Chest CT, axial plane, 120 kVp, kernel STANDARD. Slice 211/261 from the bottom of the scan; thickness 1.25 mm; image width 350 mm.
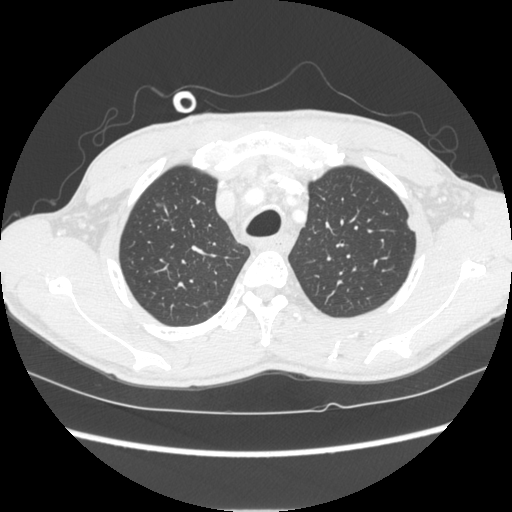
Two pulmonary nodules on this slice, listed from the image's left to its right. (1) Pulmonary nodule at left=155, top=203, right=161, bottom=208 (box = the one reader's outline on this slice), outlined by all four readers, one of them on this slice; longest diameter on this slice 4.3 mm. Ratings across the readers, for the whole nodule: texture 5/5 (solid), all four readers agreeing; margin 5/5 (circumscribed) from all four readers; sphericity from 4/5 to 5/5 (round) across the four readers; calcification absent from all four readers; internal structure soft tissue from all four readers; subtlety rated between 3 and 5 out of 5 by the four readers; malignancy likelihood 2–5/5 (the readers disagree). (2) Pulmonary nodule outlined by all four readers; box left=407, top=216, right=415, bottom=232 (the union of the readers' outlines on this slice); longest diameter on this slice 10.1 mm on average over the four outlines (9.2–11.7 mm). The readers' prevailing ratings and who disagreed, for the whole nodule: texture 5/5 (solid) from all four readers; margin 5/5 (circumscribed) from all four readers; sphericity 4/5 by two of four readers; the rest gave 3/5 (ovoid) (one), 5/5 (round) (one); calcification absent, all four readers agreeing; internal structure soft tissue, all four readers agreeing; subtlety 5/5 by two of four readers; the rest gave 3/5 (one), 4/5 (one); malignancy likelihood split among the readers: 2/5 (one), 3/5 (one), 4/5 (one), 5/5 (one). Scale key (1–5): texture non-solid→solid, margin indistinct→circumscribed, sphericity linear→round, subtlety extremely subtle→obvious, malignancy likelihood highly unlikely→highly suspicious of cancer. Box edges are in pixels from the top-left corner of the image.